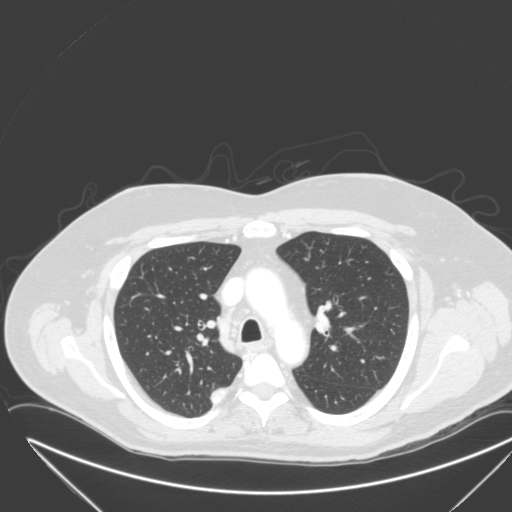
Slice 222/315 of a chest CT, counting up from the lowest; image width 425 mm, slice thickness 2.00 mm. Pulmonary nodule, outlined by one of the four readers. Box on this slice left=211, top=388, right=229, bottom=404, that reader's outline on this slice; longest diameter on this slice 17.1 mm. That reader's ratings, for the whole nodule: texture 5/5 (solid); margin 4/5; sphericity 2/5; calcification absent; internal structure soft tissue; subtlety 5/5; malignancy likelihood 4/5. Scale key (1–5): texture non-solid→solid, margin indistinct→circumscribed, sphericity linear→round, subtlety extremely subtle→obvious, malignancy likelihood highly unlikely→highly suspicious of cancer. Box edges are in pixels from the top-left corner of the image.
Scan settings: 120 kVp, B reconstruction kernel.